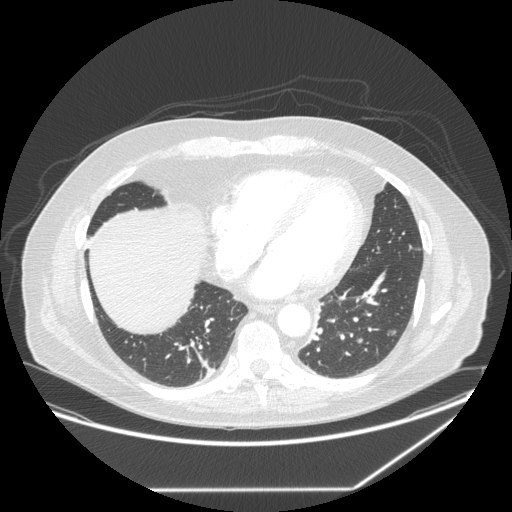
Axial chest CT slice 102 of 258 (counted from the lowest slice); 1.25 mm thick, image width 440 mm. Two pulmonary nodules are outlined on this slice; from the image's left to its right: (1) Pulmonary nodule, outlined by all four readers. Box on this slice left=354, top=338, right=364, bottom=344, the union of the readers' outlines on this slice; longest diameter on this slice 6.2 mm on average over the four outlines (4.3–8.2 mm). Ratings, by the readers' most common answer with dissent counted, for the whole nodule: texture 5/5 (solid), all four readers agreeing; margin split among the readers: 4/5 (two), 5/5 (circumscribed) (two); sphericity 5/5 (round) by three of four readers; the rest gave 4/5 (one); calcification absent from all four readers; internal structure soft tissue from all four readers; most readers (three of four) put subtlety at 4/5, others 3/5 (one); malignancy likelihood 4/5 by two of four readers; the rest gave 2/5 (one), 3/5 (one). (2) Pulmonary nodule outlined by all four readers, two of them on this slice; box left=386, top=330, right=396, bottom=336 (the union of the readers' outlines on this slice); the two outlines give a longest diameter on this slice between 6.5 and 9.0 mm. Ratings across the readers, for the whole nodule: texture 5/5 (solid), all four readers agreeing; margin from 4/5 to 5/5 (circumscribed) across the four readers; sphericity from 3/5 (ovoid) to 5/5 (round) across the four readers; calcification absent, all four readers agreeing; internal structure soft tissue, all four readers agreeing; subtlety 3–5/5 (the readers disagree); malignancy likelihood from 2/5 to 5/5 across the four readers. Scale key (1–5): texture non-solid→solid, margin indistinct→circumscribed, sphericity linear→round, subtlety extremely subtle→obvious, malignancy likelihood highly unlikely→highly suspicious of cancer. Box edges are in pixels from the top-left corner of the image.
Scan settings: 120 kVp, STANDARD reconstruction kernel.